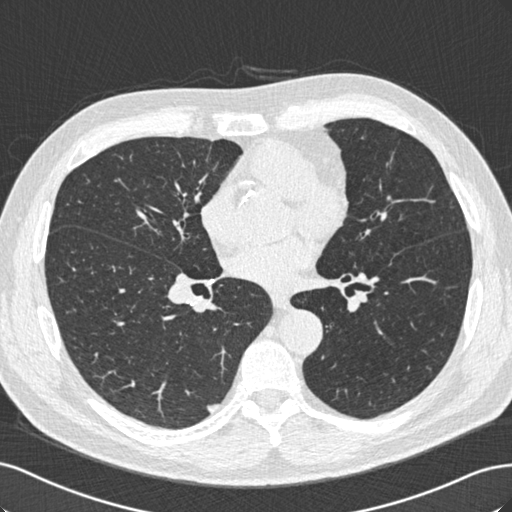
Axial chest CT slice 295 of 529 (counted from the lowest slice); 0.75 mm thick, image width 360 mm. Pulmonary nodule at left=207, top=404, right=219, bottom=413 (box = the union of the readers' outlines on this slice), outlined by all four readers; longest diameter on this slice 8.0 mm on average over the four outlines (7.2–8.9 mm). Ratings, by the readers' most common answer with dissent counted, for the whole nodule: texture 5/5 (solid), all four readers agreeing; most readers (three of four) put margin at 5/5 (circumscribed), others 4/5 (one); sphericity 5/5 (round) by two of four readers; the rest gave 3/5 (ovoid) (one), 4/5 (one); calcification absent from all four readers; internal structure soft tissue, all four readers agreeing; subtlety 5/5 by two of four readers; the rest gave 3/5 (one), 4/5 (one); malignancy likelihood 3/5 by two of four readers; the rest gave 2/5 (one), 5/5 (one). Scale key (1–5): texture non-solid→solid, margin indistinct→circumscribed, sphericity linear→round, subtlety extremely subtle→obvious, malignancy likelihood highly unlikely→highly suspicious of cancer. Box edges are in pixels from the top-left corner of the image.
Acquired at 120 kVp and reconstructed with the B30f kernel.